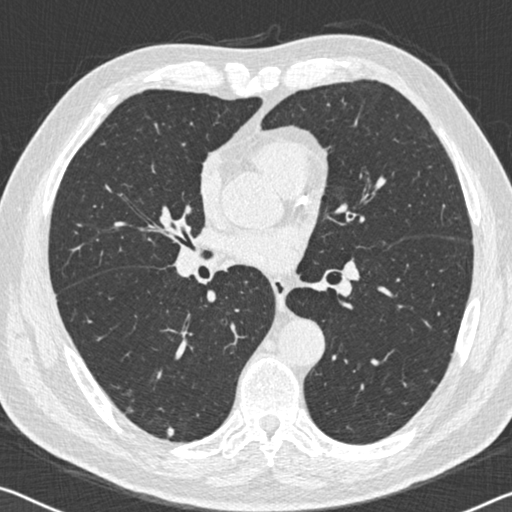
Axial chest CT slice 305 of 536 (counted from the lowest slice); 0.75 mm thick, image width 336 mm. Pulmonary nodule outlined by three of the four readers; box left=166, top=426, right=175, bottom=438 (the union of the readers' outlines on this slice); longest diameter on this slice 5.3–8.0 mm across the three outlines. Ratings across the readers, for the whole nodule: texture from 4/5 to 5/5 (solid) across the three readers; margin 4/5 from all three readers; sphericity from 3/5 (ovoid) to 4/5 across the three readers; calcification: absent (two), non-central calcification (one); internal structure soft tissue from all three readers; subtlety from 3/5 to 5/5 across the three readers; malignancy likelihood 2–3/5 (the readers disagree). Scale key (1–5): texture non-solid→solid, margin indistinct→circumscribed, sphericity linear→round, subtlety extremely subtle→obvious, malignancy likelihood highly unlikely→highly suspicious of cancer. Box edges are in pixels from the top-left corner of the image.
Scan settings: 120 kVp, B30f reconstruction kernel.